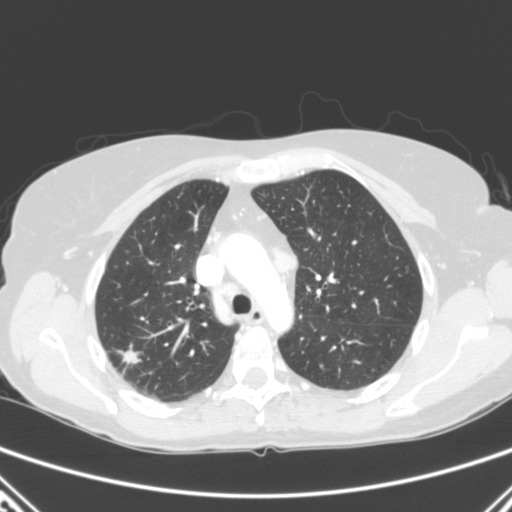
Axial slice 195 of 280 of a chest CT (slice 1 is the lowest), reconstructed with the B kernel at 120 kVp; 2.00 mm slice thickness and 346 mm image width.
Pulmonary nodule at left=113, top=343, right=143, bottom=374 (box = the union of the readers' outlines on this slice), outlined three times (the source holds two more outlines, not used); median longest diameter on this slice 19.4 mm (readers' outlines 16.3–22.5 mm). Median ratings and the readers' spread, for the whole nodule: median texture 5/5 (solid) (readers ranged 4/5 to 5/5 (solid)); margin 3/5 at the median of three readers, spread 3/5 to 4/5; sphericity 3/5 (ovoid) at the median of three readers, spread 2/5 to 5/5 (round); calcification absent, all three readers agreeing; internal structure soft tissue from all three readers; subtlety 5/5 from all three readers; median malignancy likelihood 5/5 (readers ranged 4–5). Scale key (1–5): texture non-solid→solid, margin indistinct→circumscribed, sphericity linear→round, subtlety extremely subtle→obvious, malignancy likelihood highly unlikely→highly suspicious of cancer. Box edges are in pixels from the top-left corner of the image.